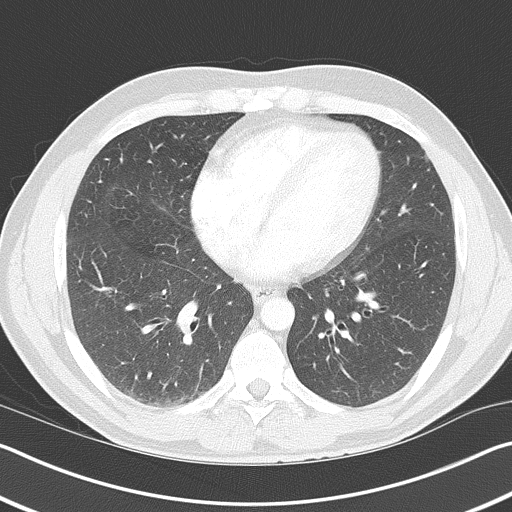
Axial chest CT slice 195 of 368 (counted from the lowest slice); 2.00 mm thick, image width 338 mm. Pulmonary nodule outlined by one of the four readers; box left=424, top=154, right=429, bottom=163 (that reader's outline on this slice); longest diameter on this slice 6.3 mm. That reader's ratings, for the whole nodule: texture 1/5 (non-solid); margin 2/5; sphericity 5/5 (round); calcification absent; internal structure soft tissue; subtlety 1/5; malignancy likelihood 2/5. Scale key (1–5): texture non-solid→solid, margin indistinct→circumscribed, sphericity linear→round, subtlety extremely subtle→obvious, malignancy likelihood highly unlikely→highly suspicious of cancer. Box edges are in pixels from the top-left corner of the image.
Acquired at 120 kVp and reconstructed with the B70f kernel.